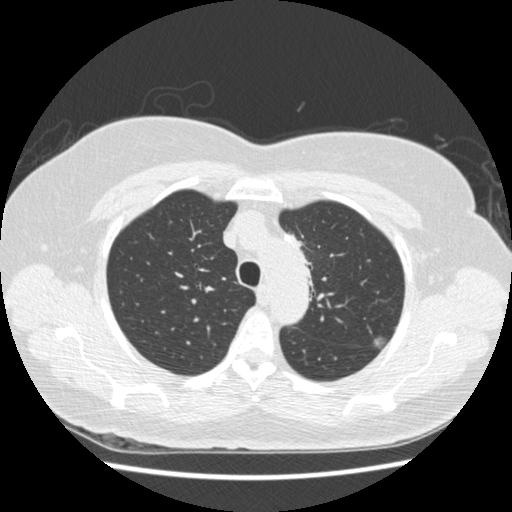
Slice 339/445 of a chest CT, counting up from the lowest; image width 330 mm, slice thickness 1.25 mm. Pulmonary nodule at left=372, top=336, right=387, bottom=351 (box = the union of the readers' outlines on this slice), outlined by all four readers; median longest diameter on this slice 9.5 mm (readers' outlines 8.8–9.8 mm). Ratings, median across the readers with their spread, for the whole nodule: texture 2/5 at the median of four readers, spread 1/5 (non-solid) to 4/5; margin 4/5 at the median of four readers, spread 2/5 to 5/5 (circumscribed); sphericity 4/5 at the median of four readers, spread 3/5 (ovoid) to 5/5 (round); calcification absent, all four readers agreeing; internal structure soft tissue, all four readers agreeing; subtlety 3/5 at the median of four readers, spread 3–5; median malignancy likelihood 4/5 (readers ranged 2–5). Scale key (1–5): texture non-solid→solid, margin indistinct→circumscribed, sphericity linear→round, subtlety extremely subtle→obvious, malignancy likelihood highly unlikely→highly suspicious of cancer. Box edges are in pixels from the top-left corner of the image.
Acquired at 120 kVp and reconstructed with the STANDARD kernel.